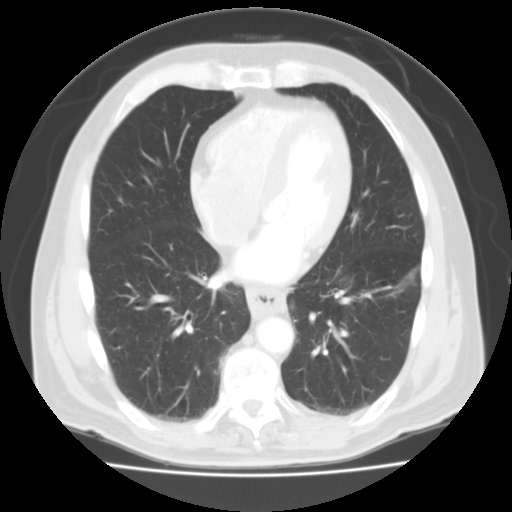
Axial chest CT slice 43 of 103 (counted from the lowest slice); 3.00 mm thick, image width 378 mm. No nodule of 3 mm or larger was outlined by any of the four readers on this slice.
Acquired at 135 kVp and reconstructed with the FC01 kernel.